Axial chest CT slice 182 of 375 (counted from the lowest slice); tube voltage 120 kVp, convolution kernel B45f; slices 1.00 mm thick, image width 300 mm.
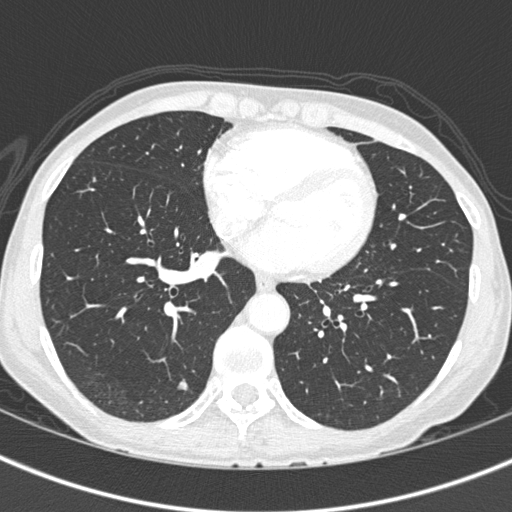
Pulmonary nodule outlined by all four readers; box left=177, top=378, right=189, bottom=391 (the union of the readers' outlines on this slice); the four outlines give a longest diameter on this slice between 6.9 and 8.1 mm. The readers' ratings, as ranges where they differ, for the whole nodule: texture 5/5 (solid) from all four readers; margin from 4/5 to 5/5 (circumscribed) across the four readers; sphericity from 3/5 (ovoid) to 5/5 (round) across the four readers; calcification absent from all four readers; internal structure soft tissue, all four readers agreeing; subtlety from 3/5 to 5/5 across the four readers; malignancy likelihood rated between 3 and 4 out of 5 by the four readers. Scale key (1–5): texture non-solid→solid, margin indistinct→circumscribed, sphericity linear→round, subtlety extremely subtle→obvious, malignancy likelihood highly unlikely→highly suspicious of cancer. Box edges are in pixels from the top-left corner of the image.